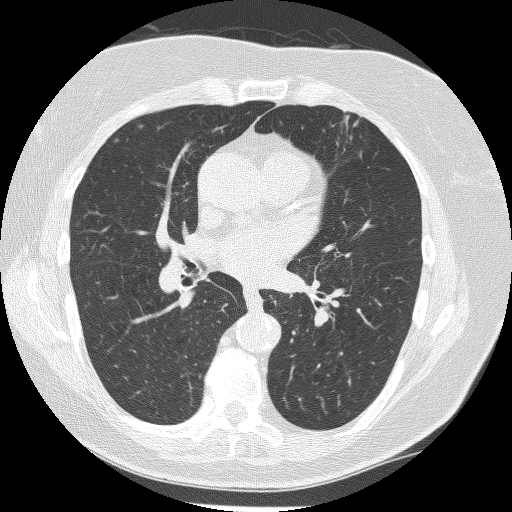
Axial chest CT slice 134 of 240 (counted from the lowest slice); tube voltage 120 kVp, convolution kernel BONE; slices 1.25 mm thick, image width 309 mm.
Pulmonary nodule at left=136, top=124, right=143, bottom=128 (box = the union of the readers' outlines on this slice), outlined by two of the four readers; longest diameter on this slice 3.3–4.0 mm across the two outlines. The readers' ratings, as ranges where they differ, for the whole nodule: texture from 3/5 (part-solid) to 5/5 (solid) across the two readers; margin from 3/5 to 5/5 (circumscribed) across the two readers; sphericity from 3/5 (ovoid) to 4/5 across the two readers; calcification absent from both readers; internal structure soft tissue from both readers; subtlety 3–4/5 (the readers disagree); malignancy likelihood 1–3/5 (the readers disagree). Scale key (1–5): texture non-solid→solid, margin indistinct→circumscribed, sphericity linear→round, subtlety extremely subtle→obvious, malignancy likelihood highly unlikely→highly suspicious of cancer. Box edges are in pixels from the top-left corner of the image.